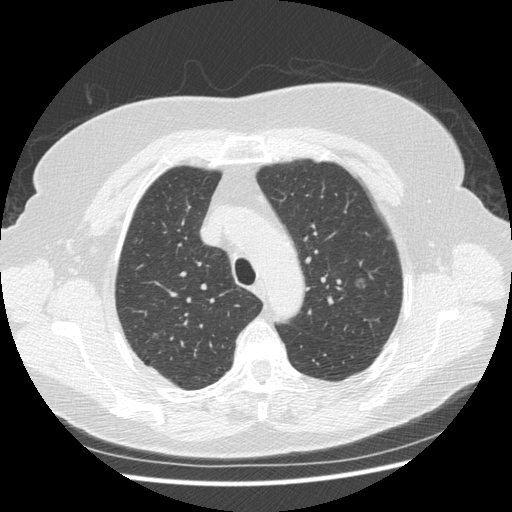
Axial chest CT slice 326 of 413 (counted from the lowest slice); tube voltage 120 kVp, convolution kernel STANDARD; slices 1.25 mm thick, image width 360 mm.
Pulmonary nodule outlined by two of the four readers; box left=355, top=278, right=366, bottom=289 (the union of the readers' outlines on this slice); median longest diameter on this slice 8.4 mm (readers' outlines 8.2–8.6 mm). Ratings, median across the readers with their spread, for the whole nodule: texture 1/5 (non-solid), both readers agreeing; median margin 2/5 (readers ranged 1/5 (indistinct) to 3/5); median sphericity 4.5/5 (readers ranged 4/5 to 5/5 (round)); calcification absent, both readers agreeing; internal structure soft tissue from both readers; median subtlety 2.5/5 (readers ranged 1–4); malignancy likelihood 3.5/5 at the median of two readers, spread 3–4. Scale key (1–5): texture non-solid→solid, margin indistinct→circumscribed, sphericity linear→round, subtlety extremely subtle→obvious, malignancy likelihood highly unlikely→highly suspicious of cancer. Box edges are in pixels from the top-left corner of the image.